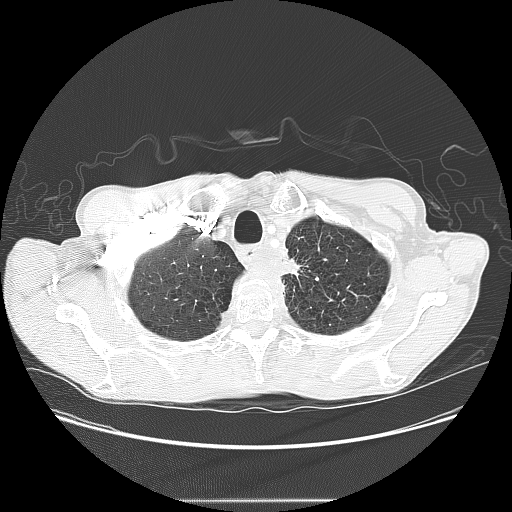
Slice 127/145 of a chest CT, counting up from the lowest; image width 400 mm, slice thickness 2.50 mm. Pulmonary nodule at left=284, top=259, right=298, bottom=275 (box = that reader's outline on this slice), outlined by one of the four readers; longest diameter on this slice 14.1 mm. Ratings by that reader, for the whole nodule: texture 5/5 (solid); margin 2/5; sphericity 5/5 (round); calcification absent; internal structure soft tissue; subtlety 4/5; malignancy likelihood 5/5. Scale key (1–5): texture non-solid→solid, margin indistinct→circumscribed, sphericity linear→round, subtlety extremely subtle→obvious, malignancy likelihood highly unlikely→highly suspicious of cancer. Box edges are in pixels from the top-left corner of the image.
Tube voltage 120 kVp; convolution kernel LUNG.